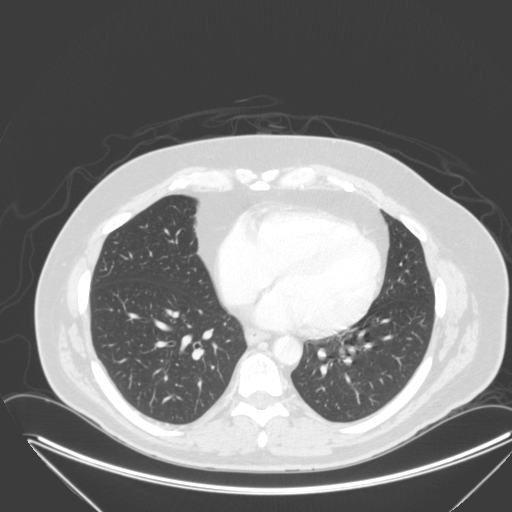
Axial chest CT slice 124 of 315 (counted from the lowest slice); tube voltage 120 kVp, convolution kernel B; slices 2.00 mm thick, image width 425 mm.
Pulmonary nodule, outlined by all four readers. Box on this slice left=338, top=346, right=346, bottom=357, the union of the readers' outlines on this slice; longest diameter on this slice 7.2 mm on average over the four outlines (4.8–10.4 mm). Ratings, by the readers' most common answer with dissent counted, for the whole nodule: most readers (three of four) put texture at 5/5 (solid), others 4/5 (one); most readers (three of four) put margin at 5/5 (circumscribed), others 4/5 (one); sphericity 5/5 (round) by three of four readers; the rest gave 4/5 (one); calcification absent, all four readers agreeing; internal structure soft tissue, all four readers agreeing; subtlety 4/5 by two of four readers; the rest gave 3/5 (one), 5/5 (one); malignancy likelihood 3/5 by three of four readers; the rest gave 5/5 (one). Scale key (1–5): texture non-solid→solid, margin indistinct→circumscribed, sphericity linear→round, subtlety extremely subtle→obvious, malignancy likelihood highly unlikely→highly suspicious of cancer. Box edges are in pixels from the top-left corner of the image.